Axial chest CT slice 275 of 400 (counted from the lowest slice); tube voltage 120 kVp, convolution kernel C; slices 1.50 mm thick, image width 270 mm.
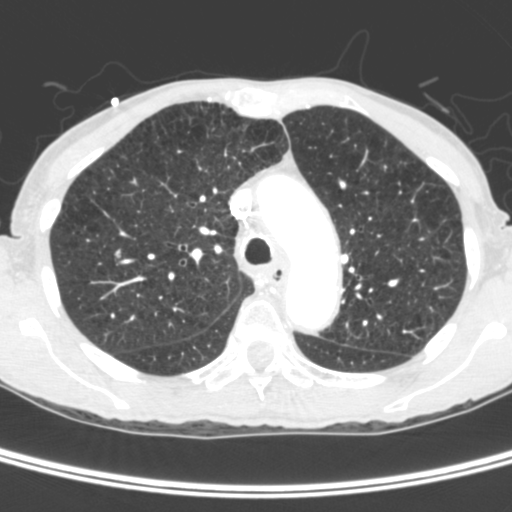
Pulmonary nodule outlined by one of the four readers; box left=113, top=249, right=120, bottom=258 (that reader's outline on this slice); longest diameter on this slice 5.2 mm. That reader's ratings, for the whole nodule: texture 5/5 (solid); margin 4/5; sphericity 4/5; calcification absent; internal structure soft tissue; subtlety 4/5; malignancy likelihood 3/5. Scale key (1–5): texture non-solid→solid, margin indistinct→circumscribed, sphericity linear→round, subtlety extremely subtle→obvious, malignancy likelihood highly unlikely→highly suspicious of cancer. Box edges are in pixels from the top-left corner of the image.